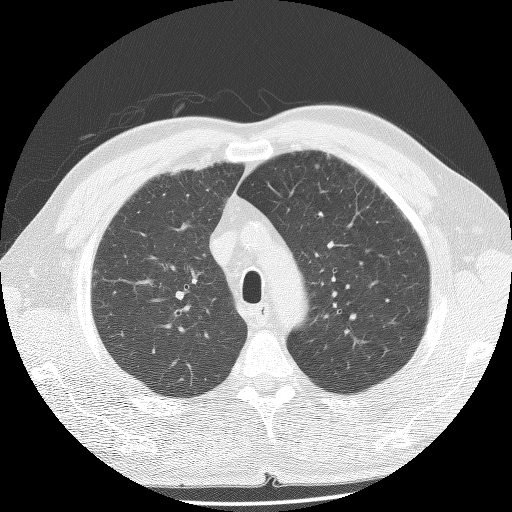
Chest CT, axial plane, 140 kVp, kernel BONE. Slice 105/132 from the bottom of the scan; thickness 2.50 mm; image width 360 mm.
Pulmonary nodule outlined by one of the four readers; box left=315, top=164, right=320, bottom=169 (that reader's outline on this slice); longest diameter on this slice 4.5 mm. That reader's ratings, for the whole nodule: texture 5/5 (solid); margin 4/5; sphericity 5/5 (round); calcification absent; internal structure soft tissue; subtlety 4/5; malignancy likelihood 3/5. Scale key (1–5): texture non-solid→solid, margin indistinct→circumscribed, sphericity linear→round, subtlety extremely subtle→obvious, malignancy likelihood highly unlikely→highly suspicious of cancer. Box edges are in pixels from the top-left corner of the image.